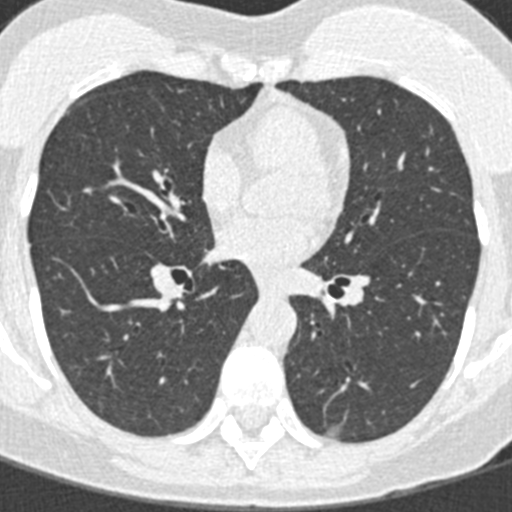
Axial chest CT slice 178 of 376 (counted from the lowest slice); tube voltage 120 kVp, convolution kernel B30f; slices 0.75 mm thick, image width 236 mm.
Pulmonary nodule at left=326, top=423, right=341, bottom=437 (box = that reader's outline on this slice), outlined by one of the four readers; longest diameter on this slice 7.4 mm. That reader's ratings, for the whole nodule: texture 4/5; margin 1/5 (indistinct); sphericity 3/5 (ovoid); calcification absent; internal structure soft tissue; subtlety 5/5; malignancy likelihood 2/5. Scale key (1–5): texture non-solid→solid, margin indistinct→circumscribed, sphericity linear→round, subtlety extremely subtle→obvious, malignancy likelihood highly unlikely→highly suspicious of cancer. Box edges are in pixels from the top-left corner of the image.